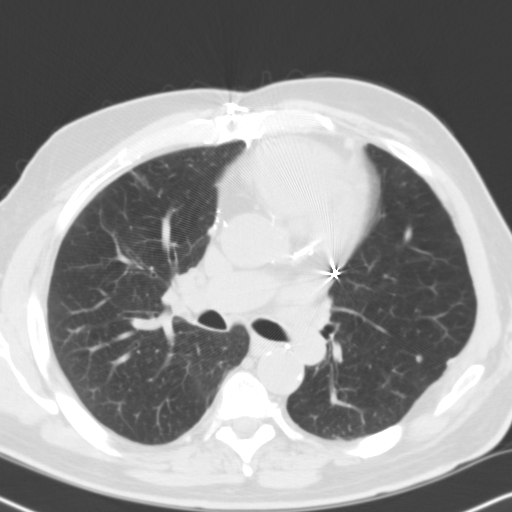
One axial slice (70 of 111, counting up from the lowest) of a chest CT acquired at 140 kVp with the B31f kernel; the image is 324 mm wide and the slice is 3.00 mm thick.
Pulmonary nodule, outlined by all four readers. Box on this slice left=415, top=355, right=423, bottom=363, the union of the readers' outlines on this slice; longest diameter on this slice 5.1–6.0 mm across the four outlines. The readers' ratings, as ranges where they differ, for the whole nodule: texture from 2/5 to 5/5 (solid) across the four readers; margin from 3/5 to 5/5 (circumscribed) across the four readers; sphericity from 4/5 to 5/5 (round) across the four readers; calcification absent from all four readers; internal structure soft tissue from all four readers; subtlety rated between 1 and 4 out of 5 by the four readers; malignancy likelihood 2–3/5 (the readers disagree). Scale key (1–5): texture non-solid→solid, margin indistinct→circumscribed, sphericity linear→round, subtlety extremely subtle→obvious, malignancy likelihood highly unlikely→highly suspicious of cancer. Box edges are in pixels from the top-left corner of the image.